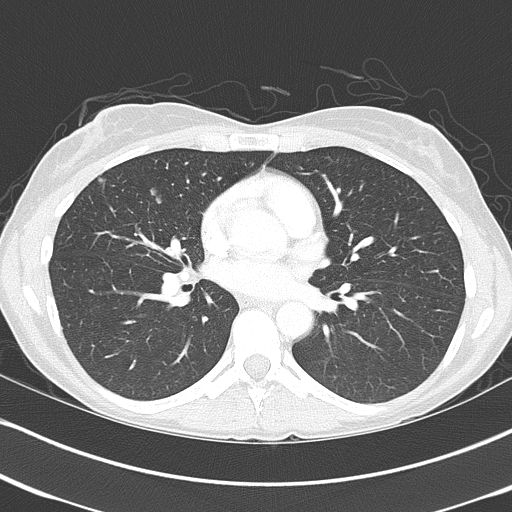
Axial chest CT slice 208 of 368 (counted from the lowest slice); 2.00 mm thick, image width 319 mm. Two pulmonary nodules on this slice, listed from the image's left to its right. (1) Pulmonary nodule outlined by one of the four readers; box left=98, top=178, right=103, bottom=182 (that reader's outline on this slice); longest diameter on this slice 4.0 mm. That reader's ratings, for the whole nodule: texture 4/5; margin 4/5; sphericity 4/5; calcification absent; internal structure soft tissue; subtlety 4/5; malignancy likelihood 3/5. (2) Pulmonary nodule at left=150, top=188, right=163, bottom=204 (box = the union of the readers' outlines on this slice), outlined by all four readers; longest diameter on this slice 11.4 mm on average over the four outlines (11.2–11.8 mm). Ratings, by the readers' most common answer with dissent counted, for the whole nodule: most readers (three of four) put texture at 5/5 (solid), others 4/5 (one); margin 5/5 (circumscribed) by two of four readers; the rest gave 3/5 (one), 4/5 (one); sphericity split among the readers: 2/5 (two), 3/5 (ovoid) (two); calcification absent by two of four readers, non-central calcification (one), solid calcification (one); internal structure soft tissue from all four readers; subtlety 5/5, all four readers agreeing; malignancy likelihood 4/5 by two of four readers; the rest gave 2/5 (one), 3/5 (one). Scale key (1–5): texture non-solid→solid, margin indistinct→circumscribed, sphericity linear→round, subtlety extremely subtle→obvious, malignancy likelihood highly unlikely→highly suspicious of cancer. Box edges are in pixels from the top-left corner of the image.
Tube voltage 120 kVp; convolution kernel B70f.